Axial slice 302 of 413 of a chest CT (slice 1 is the lowest), reconstructed with the STANDARD kernel at 120 kVp; 1.25 mm slice thickness and 320 mm image width.
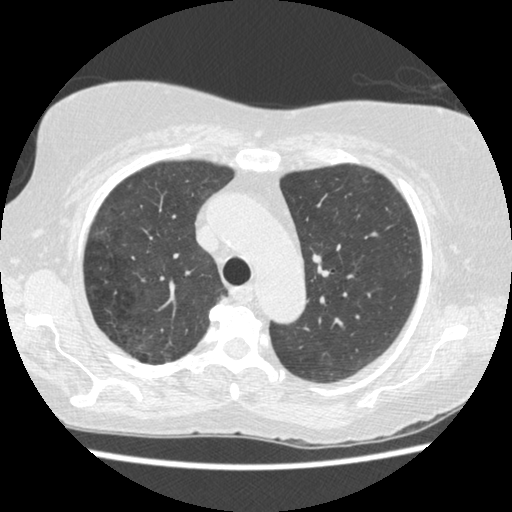
Pulmonary nodule at left=311, top=253, right=321, bottom=263 (box = the union of the readers' outlines on this slice), outlined by two of the four readers; longest diameter on this slice 7.6 mm on average over the two outlines (6.8–8.4 mm). Ratings, by the readers' most common answer with dissent counted, for the whole nodule: texture 5/5 (solid), both readers agreeing; margin split among the readers: 3/5 (one), 5/5 (circumscribed) (one); sphericity split among the readers: 4/5 (one), 5/5 (round) (one); calcification absent from both readers; internal structure soft tissue from both readers; subtlety split among the readers: 2/5 (one), 3/5 (one); malignancy likelihood split among the readers: 3/5 (one), 4/5 (one). Scale key (1–5): texture non-solid→solid, margin indistinct→circumscribed, sphericity linear→round, subtlety extremely subtle→obvious, malignancy likelihood highly unlikely→highly suspicious of cancer. Box edges are in pixels from the top-left corner of the image.